Axial slice 103 of 264 of a chest CT (slice 1 is the lowest), reconstructed with the BONE kernel at 120 kVp; 1.25 mm slice thickness and 360 mm image width.
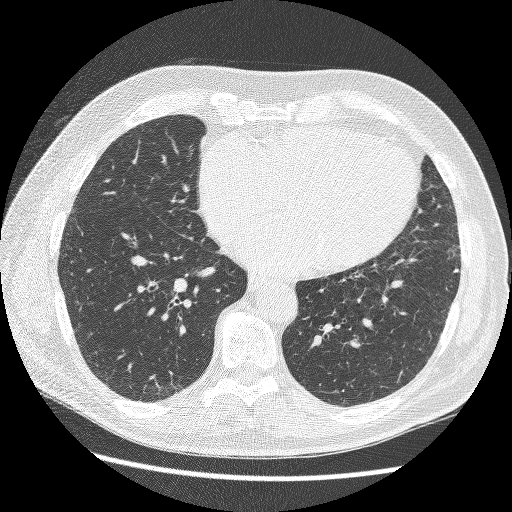
Pulmonary nodule, outlined by all four readers. Box on this slice left=452, top=269, right=459, bottom=273, the union of the readers' outlines on this slice; median longest diameter on this slice 4.6 mm (readers' outlines 3.5–5.4 mm). Ratings, median across the readers with their spread, for the whole nodule: texture 5/5 (solid) from all four readers; margin 5/5 (circumscribed) at the median of four readers, spread 4/5 to 5/5 (circumscribed); sphericity 3.5/5 at the median of four readers, spread 2/5 to 4/5; calcification split among the readers: solid calcification (two), absent (two); internal structure soft tissue from all four readers; median subtlety 2.5/5 (readers ranged 1–5); malignancy likelihood 1/5 from all four readers. Scale key (1–5): texture non-solid→solid, margin indistinct→circumscribed, sphericity linear→round, subtlety extremely subtle→obvious, malignancy likelihood highly unlikely→highly suspicious of cancer. Box edges are in pixels from the top-left corner of the image.